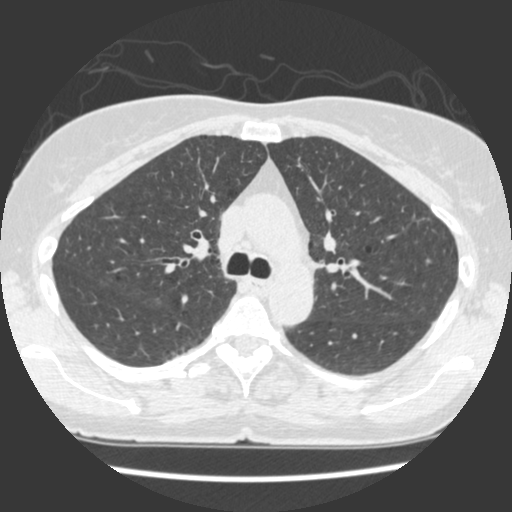
This is axial slice 275 of 429 (slice 1 is the lowest) of a chest CT; the image is 300 mm wide and the slice is 1.25 mm thick. No nodule of 3 mm or larger was outlined by any of the four readers on this slice.
Acquired at 120 kVp and reconstructed with the STANDARD kernel.